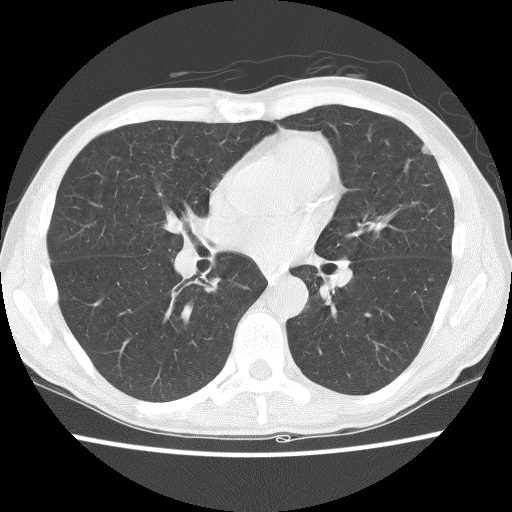
This is axial slice 67 of 128 (slice 1 is the lowest) of a chest CT; the image is 313 mm wide and the slice is 2.50 mm thick. Pulmonary nodule outlined by all four readers; box left=421, top=145, right=433, bottom=156 (the union of the readers' outlines on this slice); median longest diameter on this slice 7.5 mm (readers' outlines 6.1–8.2 mm). Median ratings and the readers' spread, for the whole nodule: texture 4.5/5 at the median of four readers, spread 3/5 (part-solid) to 5/5 (solid); median margin 4/5 (readers ranged 3/5 to 5/5 (circumscribed)); median sphericity 3.5/5 (readers ranged 3/5 (ovoid) to 4/5); calcification absent, all four readers agreeing; internal structure soft tissue from all four readers; subtlety 3/5 at the median of four readers, spread 3–5; malignancy likelihood 2.5/5 at the median of four readers, spread 2–3. Scale key (1–5): texture non-solid→solid, margin indistinct→circumscribed, sphericity linear→round, subtlety extremely subtle→obvious, malignancy likelihood highly unlikely→highly suspicious of cancer. Box edges are in pixels from the top-left corner of the image.
Tube voltage 140 kVp; convolution kernel BONE.